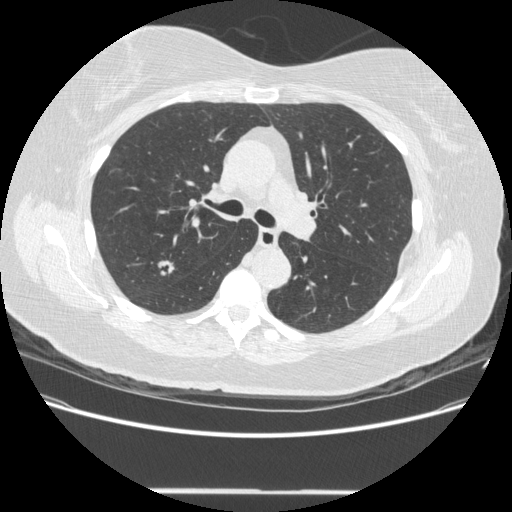
This is axial slice 299 of 481 (slice 1 is the lowest) of a chest CT; the image is 380 mm wide and the slice is 1.25 mm thick. Pulmonary nodule, outlined by three of the four readers. Box on this slice left=156, top=260, right=175, bottom=276, the union of the readers' outlines on this slice; median longest diameter on this slice 13.4 mm (readers' outlines 13.3–14.1 mm). Ratings, median across the readers with their spread, for the whole nodule: texture 4/5, all three readers agreeing; median margin 4/5 (readers ranged 3/5 to 4/5); median sphericity 3/5 (ovoid) (readers ranged 3/5 (ovoid) to 4/5); calcification absent from all three readers; internal structure soft tissue from all three readers; median subtlety 4/5 (readers ranged 4–5); median malignancy likelihood 5/5 (readers ranged 4–5). Scale key (1–5): texture non-solid→solid, margin indistinct→circumscribed, sphericity linear→round, subtlety extremely subtle→obvious, malignancy likelihood highly unlikely→highly suspicious of cancer. Box edges are in pixels from the top-left corner of the image.
Tube voltage 120 kVp; convolution kernel STANDARD.